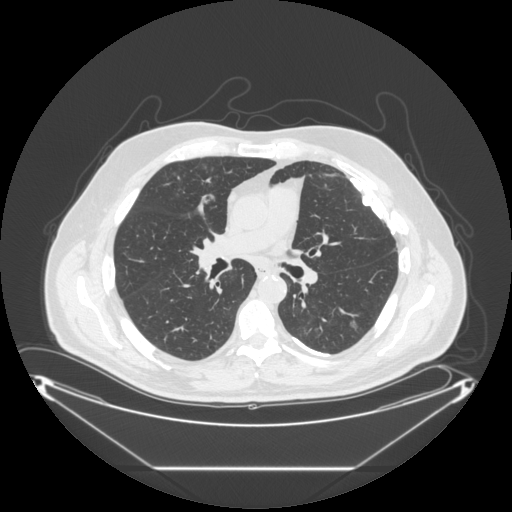
Axial chest CT slice 163 of 297 (counted from the lowest slice); 1.25 mm thick, image width 486 mm. Pulmonary nodule, outlined by two of the four readers. Box on this slice left=349, top=320, right=358, bottom=333, the union of the readers' outlines on this slice; longest diameter on this slice 12.0 mm on average over the two outlines (10.3–13.7 mm). The readers' prevailing ratings and who disagreed, for the whole nodule: texture split among the readers: 1/5 (non-solid) (one), 5/5 (solid) (one); margin split among the readers: 2/5 (one), 5/5 (circumscribed) (one); sphericity split among the readers: 4/5 (one), 5/5 (round) (one); calcification absent, both readers agreeing; internal structure soft tissue, both readers agreeing; subtlety split among the readers: 1/5 (one), 4/5 (one); malignancy likelihood 2/5 from both readers. Scale key (1–5): texture non-solid→solid, margin indistinct→circumscribed, sphericity linear→round, subtlety extremely subtle→obvious, malignancy likelihood highly unlikely→highly suspicious of cancer. Box edges are in pixels from the top-left corner of the image.
Scan settings: 120 kVp, STANDARD reconstruction kernel.